Axial slice 92 of 117 of a chest CT (slice 1 is the lowest), reconstructed with the B31s kernel at 130 kVp; 3.00 mm slice thickness and 290 mm image width.
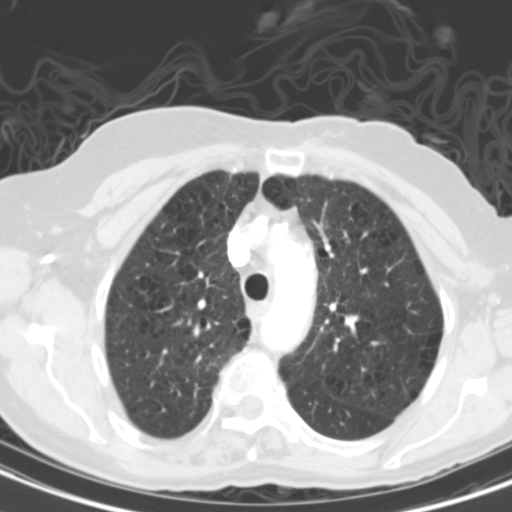
Pulmonary nodule at left=197, top=356, right=201, bottom=362 (box = the union of the readers' outlines on this slice), outlined by all four readers, two of them on this slice; median longest diameter on this slice 4.1 mm (readers' outlines 4.1 mm). Median ratings and the readers' spread, for the whole nodule: texture 5/5 (solid) from all four readers; margin 3.5/5 at the median of four readers, spread 1/5 (indistinct) to 4/5; median sphericity 4/5 (readers ranged 3/5 (ovoid) to 5/5 (round)); calcification absent, all four readers agreeing; internal structure soft tissue from all four readers; subtlety 5/5 from all four readers; malignancy likelihood 5/5, all four readers agreeing. Scale key (1–5): texture non-solid→solid, margin indistinct→circumscribed, sphericity linear→round, subtlety extremely subtle→obvious, malignancy likelihood highly unlikely→highly suspicious of cancer. Box edges are in pixels from the top-left corner of the image.